One axial slice (158 of 235, counting up from the lowest) of a chest CT acquired at 120 kVp with the BONE kernel; the image is 275 mm wide and the slice is 1.25 mm thick.
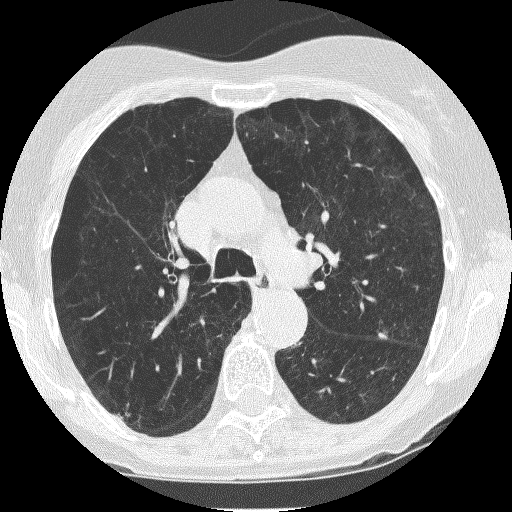
Pulmonary nodule at left=377, top=332, right=388, bottom=340 (box = the union of the readers' outlines on this slice), outlined by all four readers; longest diameter on this slice 4.3–7.0 mm across the four outlines. Ratings across the readers, for the whole nodule: texture from 4/5 to 5/5 (solid) across the four readers; margin from 3/5 to 5/5 (circumscribed) across the four readers; sphericity from 3/5 (ovoid) to 4/5 across the four readers; calcification absent, all four readers agreeing; internal structure soft tissue from all four readers; subtlety from 4/5 to 5/5 across the four readers; malignancy likelihood rated between 2 and 4 out of 5 by the four readers. Scale key (1–5): texture non-solid→solid, margin indistinct→circumscribed, sphericity linear→round, subtlety extremely subtle→obvious, malignancy likelihood highly unlikely→highly suspicious of cancer. Box edges are in pixels from the top-left corner of the image.